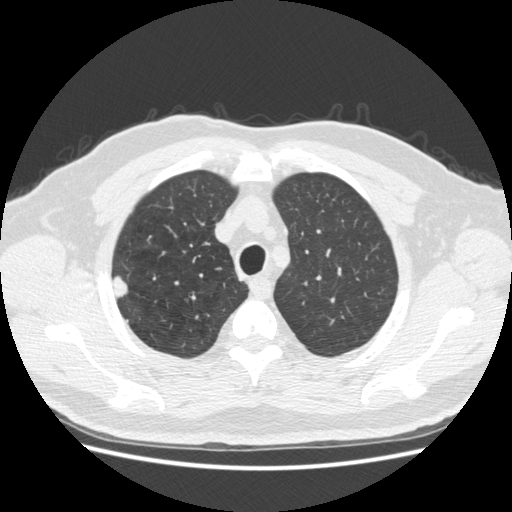
Axial chest CT slice 374 of 465 (counted from the lowest slice); tube voltage 120 kVp, convolution kernel STANDARD; slices 1.25 mm thick, image width 360 mm.
Pulmonary nodule at left=111, top=276, right=130, bottom=299 (box = the union of the readers' outlines on this slice), outlined by all four readers; longest diameter on this slice 15.9 mm on average over the four outlines (14.2–17.3 mm). The readers' prevailing ratings and who disagreed, for the whole nodule: texture 5/5 (solid), all four readers agreeing; most readers (three of four) put margin at 5/5 (circumscribed), others 4/5 (one); sphericity 3/5 (ovoid) by two of four readers; the rest gave 4/5 (one), 5/5 (round) (one); calcification absent from all four readers; internal structure soft tissue, all four readers agreeing; most readers (three of four) put subtlety at 5/5, others 4/5 (one); malignancy likelihood 5/5 by two of four readers; the rest gave 2/5 (one), 3/5 (one). Scale key (1–5): texture non-solid→solid, margin indistinct→circumscribed, sphericity linear→round, subtlety extremely subtle→obvious, malignancy likelihood highly unlikely→highly suspicious of cancer. Box edges are in pixels from the top-left corner of the image.